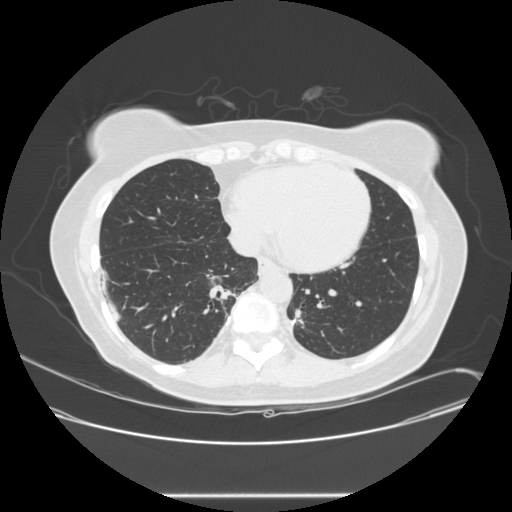
This is axial slice 107 of 257 (slice 1 is the lowest) of a chest CT; the image is 400 mm wide and the slice is 1.25 mm thick. Pulmonary nodule outlined by all four readers, one of them on this slice; box left=210, top=283, right=236, bottom=299 (the one reader's outline on this slice); longest diameter on this slice 21.3 mm. Ratings, median across the readers with their spread, for the whole nodule: texture 5/5 (solid), all four readers agreeing; margin 4.5/5 at the median of four readers, spread 1/5 (indistinct) to 5/5 (circumscribed); median sphericity 3.5/5 (readers ranged 3/5 (ovoid) to 4/5); calcification absent, all four readers agreeing; internal structure soft tissue, all four readers agreeing; subtlety 5/5 from all four readers; malignancy likelihood 5/5 from all four readers. Scale key (1–5): texture non-solid→solid, margin indistinct→circumscribed, sphericity linear→round, subtlety extremely subtle→obvious, malignancy likelihood highly unlikely→highly suspicious of cancer. Box edges are in pixels from the top-left corner of the image.
Acquired at 120 kVp and reconstructed with the STANDARD kernel.